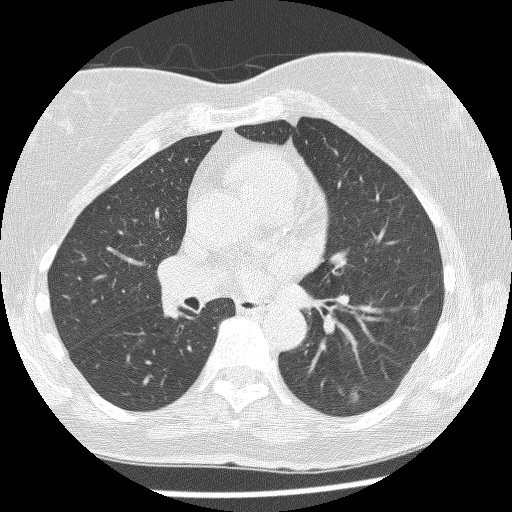
Chest CT, axial plane, 120 kVp, kernel BONE. Slice 139/253 from the bottom of the scan; thickness 1.25 mm; image width 308 mm.
Pulmonary nodule at left=348, top=386, right=360, bottom=404 (box = the union of the readers' outlines on this slice), outlined by three of the four readers; longest diameter on this slice 9.2 mm on average over the three outlines (6.5–11.8 mm). The readers' prevailing ratings and who disagreed, for the whole nodule: most readers (two of three) put texture at 1/5 (non-solid), others 3/5 (part-solid) (one); margin 1/5 (indistinct) by two of three readers; the rest gave 4/5 (one); most readers (two of three) put sphericity at 4/5, others 3/5 (ovoid) (one); calcification absent from all three readers; internal structure soft tissue, all three readers agreeing; subtlety 4/5 by two of three readers; the rest gave 3/5 (one); malignancy likelihood 3/5 by two of three readers; the rest gave 5/5 (one). Scale key (1–5): texture non-solid→solid, margin indistinct→circumscribed, sphericity linear→round, subtlety extremely subtle→obvious, malignancy likelihood highly unlikely→highly suspicious of cancer. Box edges are in pixels from the top-left corner of the image.